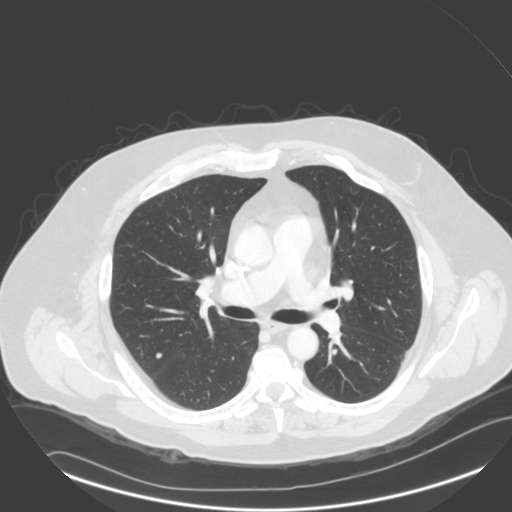
This is axial slice 189 of 305 (slice 1 is the lowest) of a chest CT; the image is 427 mm wide and the slice is 2.00 mm thick. Pulmonary nodule outlined by all four readers; box left=155, top=352, right=163, bottom=359 (the union of the readers' outlines on this slice); median longest diameter on this slice 5.9 mm (readers' outlines 4.7–7.9 mm). Median ratings and the readers' spread, for the whole nodule: texture 5/5 (solid), all four readers agreeing; margin 5/5 (circumscribed) from all four readers; median sphericity 4/5 (readers ranged 4/5 to 5/5 (round)); calcification absent, all four readers agreeing; internal structure soft tissue, all four readers agreeing; subtlety 5/5 at the median of four readers, spread 4–5; malignancy likelihood 3/5 at the median of four readers, spread 2–3. Scale key (1–5): texture non-solid→solid, margin indistinct→circumscribed, sphericity linear→round, subtlety extremely subtle→obvious, malignancy likelihood highly unlikely→highly suspicious of cancer. Box edges are in pixels from the top-left corner of the image.
Tube voltage 140 kVp; convolution kernel B.